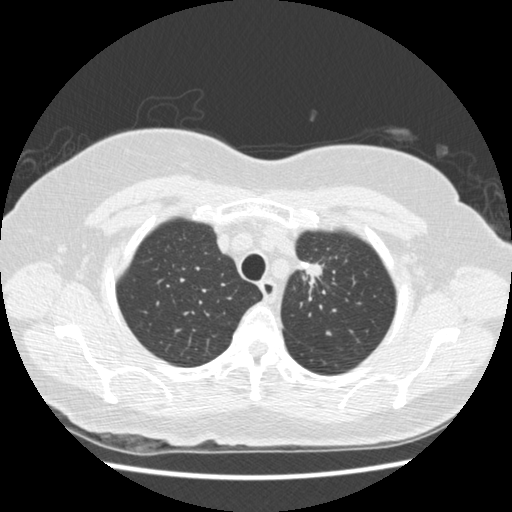
Axial chest CT slice 361 of 445 (counted from the lowest slice); 1.25 mm thick, image width 330 mm. Pulmonary nodule at left=300, top=261, right=323, bottom=286 (box = that reader's outline on this slice), outlined by one of the four readers; longest diameter on this slice 17.9 mm. Ratings by that reader, for the whole nodule: texture 5/5 (solid); margin 2/5; sphericity 2/5; calcification absent; internal structure soft tissue; subtlety 5/5; malignancy likelihood 4/5. Scale key (1–5): texture non-solid→solid, margin indistinct→circumscribed, sphericity linear→round, subtlety extremely subtle→obvious, malignancy likelihood highly unlikely→highly suspicious of cancer. Box edges are in pixels from the top-left corner of the image.
Acquired at 120 kVp and reconstructed with the STANDARD kernel.